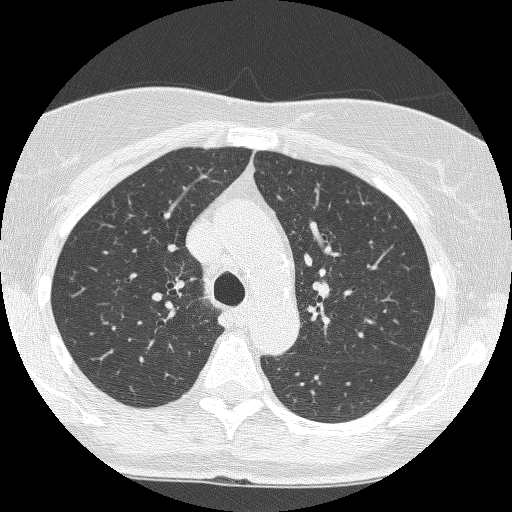
One axial slice (178 of 250, counting up from the lowest) of a chest CT acquired at 120 kVp with the BONE kernel; the image is 300 mm wide and the slice is 1.25 mm thick.
No nodule of 3 mm or larger was outlined by any of the four readers on this slice.